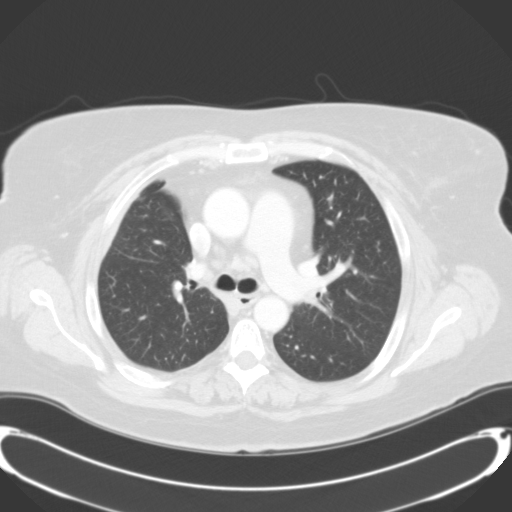
Axial chest CT slice 91 of 124 (counted from the lowest slice); tube voltage 120 kVp, convolution kernel B31f; slices 3.00 mm thick, image width 391 mm.
This slice carries no reader outline of a nodule 3 mm or larger.